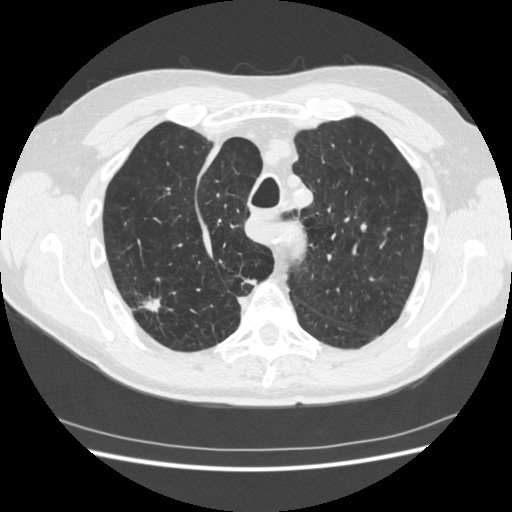
Chest CT, axial plane, 120 kVp, kernel STANDARD. Slice 352/481 from the bottom of the scan; thickness 1.25 mm; image width 360 mm.
Two pulmonary nodules on this slice, listed from the image's left to its right. (1) Pulmonary nodule at left=133, top=292, right=162, bottom=319 (box = the union of the readers' outlines on this slice), outlined by all four readers; the four outlines give a longest diameter on this slice between 16.1 and 23.6 mm. The readers' ratings, as ranges where they differ, for the whole nodule: texture from 4/5 to 5/5 (solid) across the four readers; margin from 1/5 (indistinct) to 4/5 across the four readers; sphericity from 2/5 to 5/5 (round) across the four readers; calcification absent from all four readers; internal structure soft tissue, all four readers agreeing; subtlety 5/5, all four readers agreeing; malignancy likelihood 4–5/5 (the readers disagree). (2) Pulmonary nodule at left=242, top=278, right=257, bottom=286 (box = the union of the readers' outlines on this slice), outlined by three of the four readers; the three outlines give a longest diameter on this slice between 7.6 and 10.2 mm. Ratings across the readers, for the whole nodule: texture 5/5 (solid), all three readers agreeing; margin from 1/5 (indistinct) to 4/5 across the three readers; sphericity from 2/5 to 3/5 (ovoid) across the three readers; calcification absent from all three readers; internal structure soft tissue from all three readers; subtlety from 4/5 to 5/5 across the three readers; malignancy likelihood from 3/5 to 5/5 across the three readers. Scale key (1–5): texture non-solid→solid, margin indistinct→circumscribed, sphericity linear→round, subtlety extremely subtle→obvious, malignancy likelihood highly unlikely→highly suspicious of cancer. Box edges are in pixels from the top-left corner of the image.